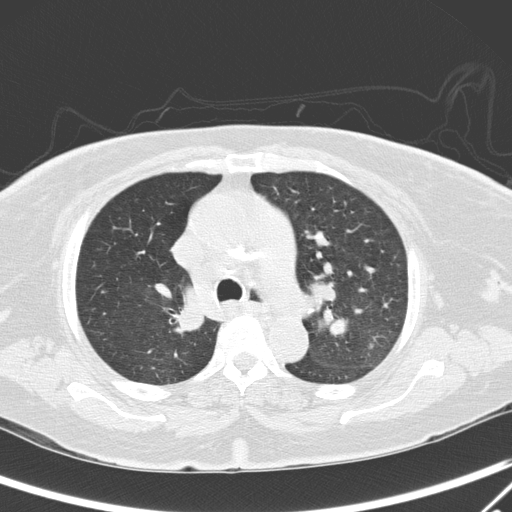
Axial slice 206 of 295 of a chest CT (slice 1 is the lowest), reconstructed with the D kernel at 120 kVp; 2.00 mm slice thickness and 349 mm image width.
Pulmonary nodule outlined by two of the four readers; box left=367, top=343, right=374, bottom=349 (the union of the readers' outlines on this slice); longest diameter on this slice 4.3 mm on average over the two outlines (3.4–5.2 mm). Ratings, by the readers' most common answer with dissent counted, for the whole nodule: texture split among the readers: 2/5 (one), 4/5 (one); margin split among the readers: 1/5 (indistinct) (one), 5/5 (circumscribed) (one); sphericity split among the readers: 3/5 (ovoid) (one), 5/5 (round) (one); calcification absent, both readers agreeing; internal structure soft tissue, both readers agreeing; subtlety split among the readers: 1/5 (one), 3/5 (one); malignancy likelihood split among the readers: 2/5 (one), 3/5 (one). Scale key (1–5): texture non-solid→solid, margin indistinct→circumscribed, sphericity linear→round, subtlety extremely subtle→obvious, malignancy likelihood highly unlikely→highly suspicious of cancer. Box edges are in pixels from the top-left corner of the image.